Axial chest CT slice 134 of 350 (counted from the lowest slice); tube voltage 120 kVp, convolution kernel C; slices 1.50 mm thick, image width 371 mm.
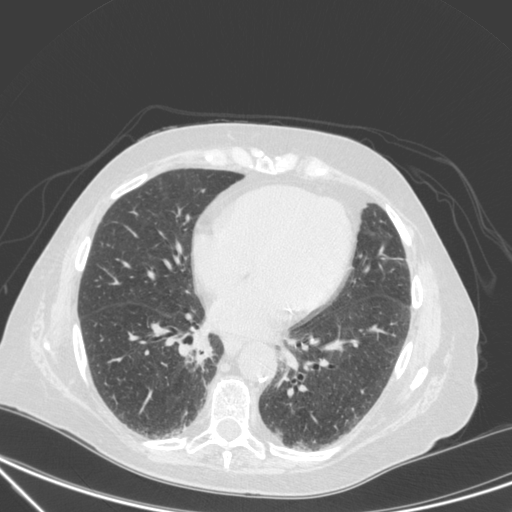
Pulmonary nodule at left=196, top=338, right=210, bottom=360 (box = that reader's outline on this slice), outlined by one of the four readers; longest diameter on this slice 17.0 mm. Ratings by that reader, for the whole nodule: texture 5/5 (solid); margin 3/5; sphericity 3/5 (ovoid); calcification absent; internal structure soft tissue; subtlety 5/5; malignancy likelihood 4/5. Scale key (1–5): texture non-solid→solid, margin indistinct→circumscribed, sphericity linear→round, subtlety extremely subtle→obvious, malignancy likelihood highly unlikely→highly suspicious of cancer. Box edges are in pixels from the top-left corner of the image.